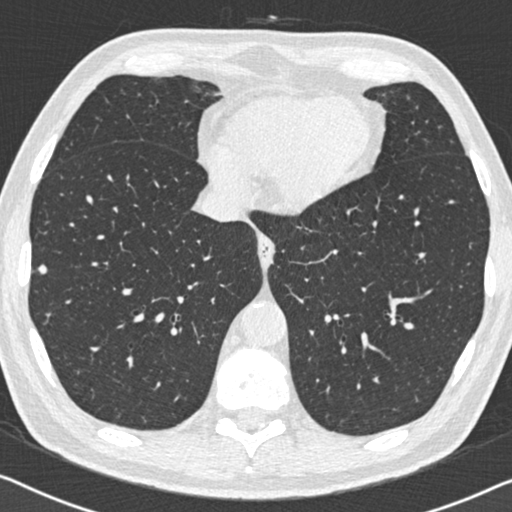
Slice 210/558 of a chest CT, counting up from the lowest; image width 332 mm, slice thickness 0.75 mm. Pulmonary nodule, outlined by all four readers. Box on this slice left=38, top=264, right=47, bottom=274, the union of the readers' outlines on this slice; the four outlines give a longest diameter on this slice between 5.2 and 7.0 mm. Ratings across the readers, for the whole nodule: texture 5/5 (solid), all four readers agreeing; margin from 4/5 to 5/5 (circumscribed) across the four readers; sphericity 5/5 (round) from all four readers; calcification absent, all four readers agreeing; internal structure soft tissue, all four readers agreeing; subtlety rated between 3 and 5 out of 5 by the four readers; malignancy likelihood from 2/5 to 4/5 across the four readers. Scale key (1–5): texture non-solid→solid, margin indistinct→circumscribed, sphericity linear→round, subtlety extremely subtle→obvious, malignancy likelihood highly unlikely→highly suspicious of cancer. Box edges are in pixels from the top-left corner of the image.
Acquired at 120 kVp and reconstructed with the B30f kernel.